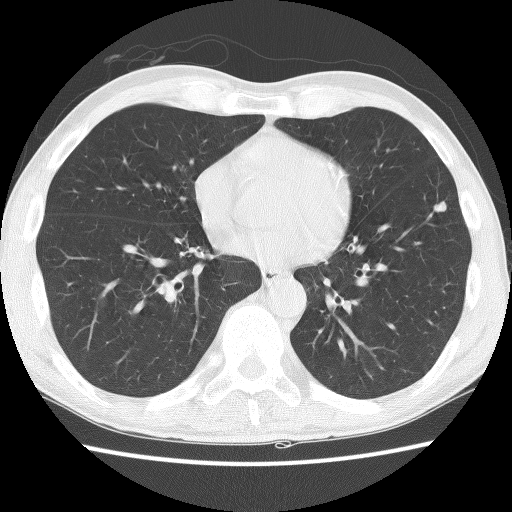
Axial slice 51 of 136 of a chest CT (slice 1 is the lowest), reconstructed with the BONE kernel at 140 kVp; 2.50 mm slice thickness and 331 mm image width.
Pulmonary nodule at left=431, top=201, right=446, bottom=213 (box = the union of the readers' outlines on this slice), outlined by all four readers; median longest diameter on this slice 9.0 mm (readers' outlines 8.3–10.2 mm). Median ratings and the readers' spread, for the whole nodule: median texture 5/5 (solid) (readers ranged 4/5 to 5/5 (solid)); median margin 5/5 (circumscribed) (readers ranged 4/5 to 5/5 (circumscribed)); sphericity 3/5 (ovoid) at the median of four readers, spread 3/5 (ovoid) to 4/5; calcification absent from all four readers; internal structure soft tissue from all four readers; median subtlety 4.5/5 (readers ranged 4–5); malignancy likelihood 4/5 at the median of four readers, spread 3–4. Scale key (1–5): texture non-solid→solid, margin indistinct→circumscribed, sphericity linear→round, subtlety extremely subtle→obvious, malignancy likelihood highly unlikely→highly suspicious of cancer. Box edges are in pixels from the top-left corner of the image.